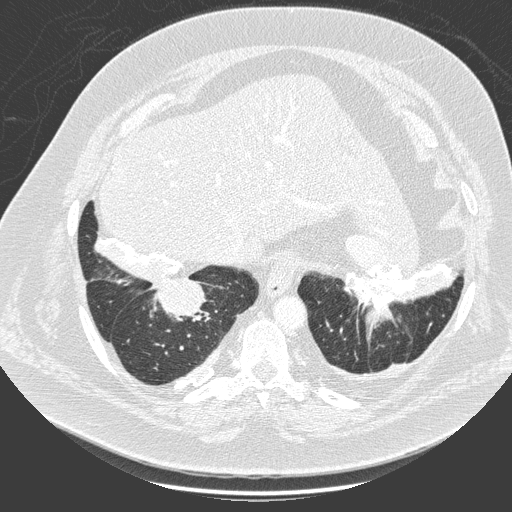
One axial slice (45 of 280, counting up from the lowest) of a chest CT acquired at 140 kVp with the D kernel; the image is 410 mm wide and the slice is 1.00 mm thick.
Pulmonary nodule at left=155, top=277, right=206, bottom=320 (box = that reader's outline on this slice), outlined by one of the four readers; longest diameter on this slice 41.0 mm. That reader's ratings, for the whole nodule: texture 5/5 (solid); margin 4/5; sphericity 5/5 (round); calcification non-central calcification; internal structure soft tissue; subtlety 5/5; malignancy likelihood 5/5. Scale key (1–5): texture non-solid→solid, margin indistinct→circumscribed, sphericity linear→round, subtlety extremely subtle→obvious, malignancy likelihood highly unlikely→highly suspicious of cancer. Box edges are in pixels from the top-left corner of the image.